Axial chest CT slice 495 of 558 (counted from the lowest slice); tube voltage 120 kVp, convolution kernel B30f; slices 0.75 mm thick, image width 332 mm.
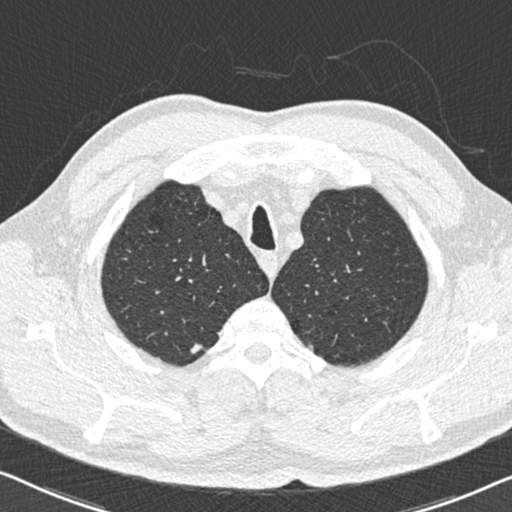
Pulmonary nodule at left=190, top=343, right=203, bottom=354 (box = the union of the readers' outlines on this slice), outlined by all four readers; longest diameter on this slice 8.6 mm on average over the four outlines (7.6–9.3 mm). Ratings, by the readers' most common answer with dissent counted, for the whole nodule: most readers (three of four) put texture at 5/5 (solid), others 4/5 (one); margin 4/5 by three of four readers; the rest gave 5/5 (circumscribed) (one); most readers (three of four) put sphericity at 2/5, others 5/5 (round) (one); calcification absent from all four readers; internal structure soft tissue, all four readers agreeing; subtlety 3/5 by two of four readers; the rest gave 4/5 (one), 5/5 (one); malignancy likelihood split among the readers: 2/5 (two), 3/5 (two). Scale key (1–5): texture non-solid→solid, margin indistinct→circumscribed, sphericity linear→round, subtlety extremely subtle→obvious, malignancy likelihood highly unlikely→highly suspicious of cancer. Box edges are in pixels from the top-left corner of the image.